One axial slice (225 of 315, counting up from the lowest) of a chest CT acquired at 120 kVp with the B kernel; the image is 425 mm wide and the slice is 2.00 mm thick.
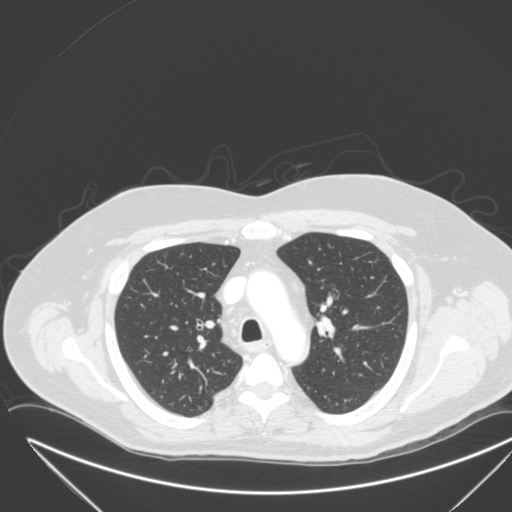
Pulmonary nodule, outlined by one of the four readers. Box on this slice left=215, top=391, right=223, bottom=399, that reader's outline on this slice; longest diameter on this slice 9.4 mm. That reader's ratings, for the whole nodule: texture 5/5 (solid); margin 4/5; sphericity 2/5; calcification absent; internal structure soft tissue; subtlety 5/5; malignancy likelihood 4/5. Scale key (1–5): texture non-solid→solid, margin indistinct→circumscribed, sphericity linear→round, subtlety extremely subtle→obvious, malignancy likelihood highly unlikely→highly suspicious of cancer. Box edges are in pixels from the top-left corner of the image.